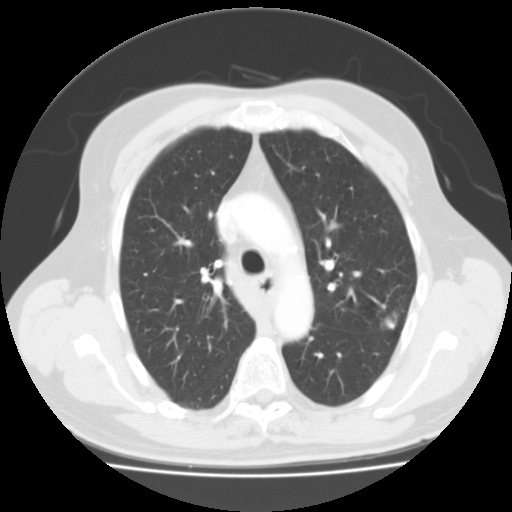
Axial chest CT slice 73 of 103 (counted from the lowest slice); tube voltage 135 kVp, convolution kernel FC01; slices 3.00 mm thick, image width 378 mm.
Pulmonary nodule, outlined by three of the four readers. Box on this slice left=381, top=311, right=400, bottom=330, the union of the readers' outlines on this slice; longest diameter on this slice 7.6–17.4 mm across the three outlines. The readers' ratings, as ranges where they differ, for the whole nodule: texture 5/5 (solid) from all three readers; margin from 2/5 to 5/5 (circumscribed) across the three readers; sphericity from 4/5 to 5/5 (round) across the three readers; calcification split among the readers: central calcification (one), solid calcification (one), absent (one); internal structure soft tissue from all three readers; subtlety 5/5 from all three readers; malignancy likelihood rated between 1 and 5 out of 5 by the three readers. Scale key (1–5): texture non-solid→solid, margin indistinct→circumscribed, sphericity linear→round, subtlety extremely subtle→obvious, malignancy likelihood highly unlikely→highly suspicious of cancer. Box edges are in pixels from the top-left corner of the image.